Chest CT, axial plane, 120 kVp, kernel STANDARD. Slice 380/465 from the bottom of the scan; thickness 1.25 mm; image width 300 mm.
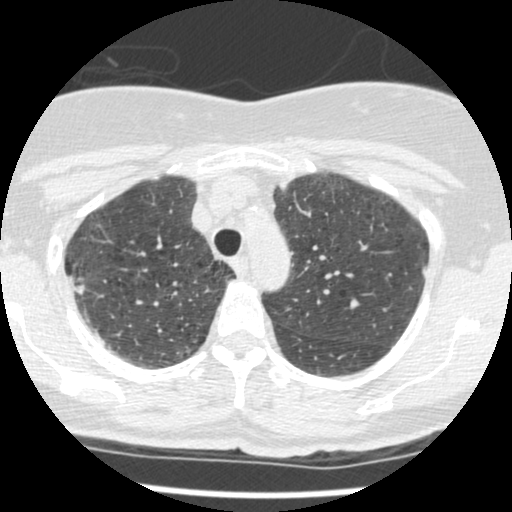
Pulmonary nodule at left=75, top=285, right=85, bottom=294 (box = that reader's outline on this slice), outlined by one of the four readers; longest diameter on this slice 6.0 mm. Ratings by that reader, for the whole nodule: texture 5/5 (solid); margin 4/5; sphericity 4/5; calcification absent; internal structure soft tissue; subtlety 3/5; malignancy likelihood 2/5. Scale key (1–5): texture non-solid→solid, margin indistinct→circumscribed, sphericity linear→round, subtlety extremely subtle→obvious, malignancy likelihood highly unlikely→highly suspicious of cancer. Box edges are in pixels from the top-left corner of the image.